One axial slice (177 of 242, counting up from the lowest) of a chest CT acquired at 120 kVp with the LUNG kernel; the image is 360 mm wide and the slice is 1.25 mm thick.
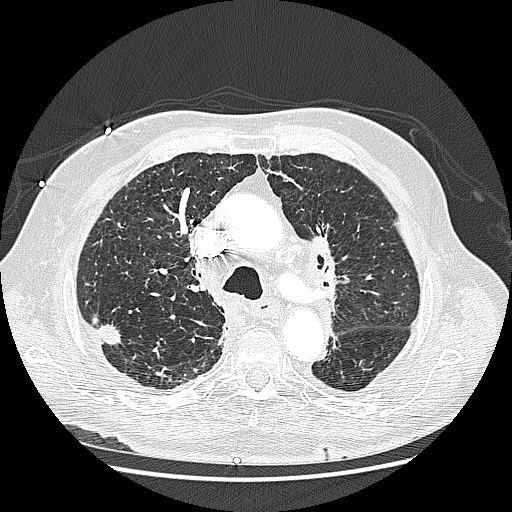
Pulmonary nodule outlined by three of the four readers; box left=96, top=322, right=121, bottom=345 (the union of the readers' outlines on this slice); longest diameter on this slice 18.6–19.8 mm across the three outlines. Ratings across the readers, for the whole nodule: texture 5/5 (solid), all three readers agreeing; margin from 3/5 to 5/5 (circumscribed) across the three readers; sphericity from 3/5 (ovoid) to 4/5 across the three readers; calcification absent, all three readers agreeing; internal structure soft tissue, all three readers agreeing; subtlety 4–5/5 (the readers disagree); malignancy likelihood from 4/5 to 5/5 across the three readers. Scale key (1–5): texture non-solid→solid, margin indistinct→circumscribed, sphericity linear→round, subtlety extremely subtle→obvious, malignancy likelihood highly unlikely→highly suspicious of cancer. Box edges are in pixels from the top-left corner of the image.